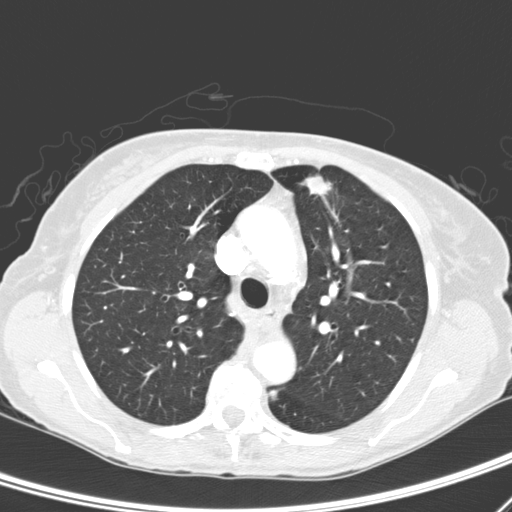
Axial slice 199 of 276 of a chest CT (slice 1 is the lowest), reconstructed with the D kernel at 120 kVp; 2.00 mm slice thickness and 316 mm image width.
Two pulmonary nodules on this slice, listed from the image's left to its right. (1) Pulmonary nodule outlined by two of the four readers; box left=270, top=391, right=277, bottom=400 (the union of the readers' outlines on this slice); median longest diameter on this slice 6.4 mm (readers' outlines 6.2–6.7 mm). Ratings, median across the readers with their spread, for the whole nodule: texture 2/5 at the median of two readers, spread 1/5 (non-solid) to 3/5 (part-solid); median margin 1.5/5 (readers ranged 1/5 (indistinct) to 2/5); sphericity 3.5/5 at the median of two readers, spread 3/5 (ovoid) to 4/5; calcification absent, both readers agreeing; internal structure soft tissue, both readers agreeing; subtlety 4/5 at the median of two readers, spread 3–5; median malignancy likelihood 3.5/5 (readers ranged 3–4). (2) Pulmonary nodule outlined by three of the four readers; box left=300, top=174, right=333, bottom=197 (the union of the readers' outlines on this slice); longest diameter on this slice 19.0 mm on average over the three outlines (15.6–21.0 mm). The readers' prevailing ratings and who disagreed, for the whole nodule: most readers (two of three) put texture at 4/5, others 5/5 (solid) (one); margin 2/5 by two of three readers; the rest gave 4/5 (one); most readers (two of three) put sphericity at 3/5 (ovoid), others 4/5 (one); calcification absent from all three readers; internal structure soft tissue from all three readers; subtlety 5/5 from all three readers; malignancy likelihood 5/5 from all three readers. Scale key (1–5): texture non-solid→solid, margin indistinct→circumscribed, sphericity linear→round, subtlety extremely subtle→obvious, malignancy likelihood highly unlikely→highly suspicious of cancer. Box edges are in pixels from the top-left corner of the image.